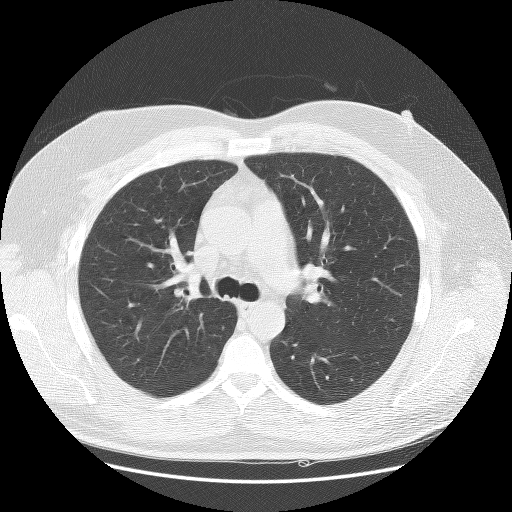
Slice 89/131 of a chest CT, counting up from the lowest; image width 380 mm, slice thickness 2.50 mm. No nodule of 3 mm or larger was outlined by any of the four readers on this slice.
Tube voltage 140 kVp; convolution kernel BONE.